Chest CT, axial plane, 135 kVp, kernel FC01. Slice 48/104 from the bottom of the scan; thickness 3.00 mm; image width 379 mm.
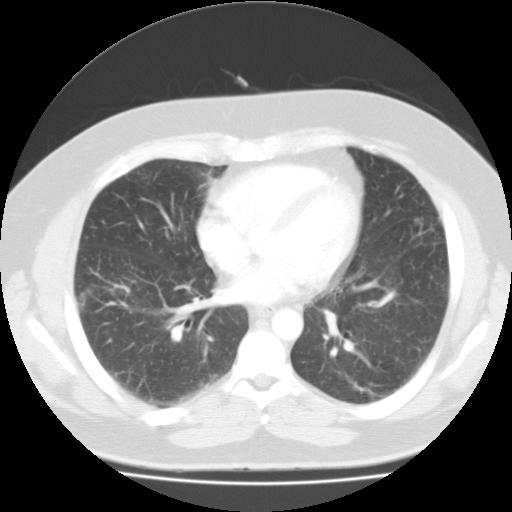
Pulmonary nodule, outlined by one of the four readers. Box on this slice left=414, top=217, right=423, bottom=227, that reader's outline on this slice; longest diameter on this slice 10.0 mm. Ratings by that reader, for the whole nodule: texture 1/5 (non-solid); margin 2/5; sphericity 3/5 (ovoid); calcification absent; internal structure soft tissue; subtlety 2/5; malignancy likelihood 3/5. Scale key (1–5): texture non-solid→solid, margin indistinct→circumscribed, sphericity linear→round, subtlety extremely subtle→obvious, malignancy likelihood highly unlikely→highly suspicious of cancer. Box edges are in pixels from the top-left corner of the image.